One axial slice (270 of 557, counting up from the lowest) of a chest CT acquired at 120 kVp with the STANDARD kernel; the image is 360 mm wide and the slice is 1.25 mm thick.
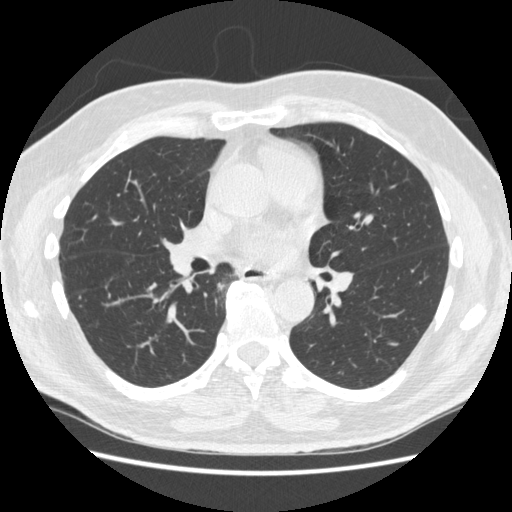
Pulmonary nodule outlined by two of the four readers; box left=79, top=306, right=82, bottom=308 (the union of the readers' outlines on this slice); the two outlines give a longest diameter on this slice between 1.0 and 2.5 mm. The readers' ratings, as ranges where they differ, for the whole nodule: texture 5/5 (solid) from both readers; margin 5/5 (circumscribed), both readers agreeing; sphericity from 4/5 to 5/5 (round) across the two readers; calcification absent from both readers; internal structure soft tissue, both readers agreeing; subtlety from 1/5 to 4/5 across the two readers; malignancy likelihood rated between 2 and 3 out of 5 by the two readers. Scale key (1–5): texture non-solid→solid, margin indistinct→circumscribed, sphericity linear→round, subtlety extremely subtle→obvious, malignancy likelihood highly unlikely→highly suspicious of cancer. Box edges are in pixels from the top-left corner of the image.